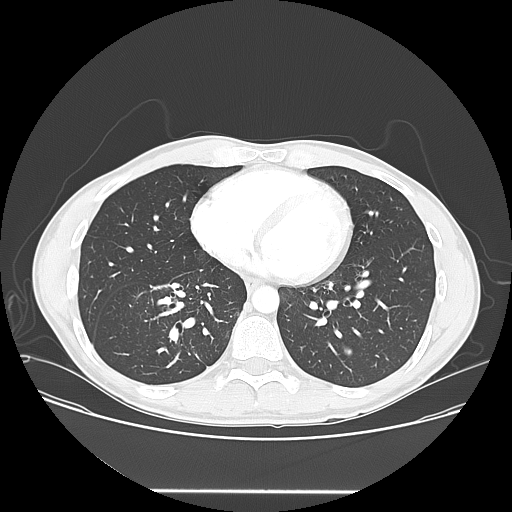
One axial slice (67 of 150, counting up from the lowest) of a chest CT acquired at 120 kVp with the LUNG kernel; the image is 400 mm wide and the slice is 2.50 mm thick.
Pulmonary nodule outlined by all four readers, three of them on this slice; box left=343, top=345, right=353, bottom=356 (the union of the readers' outlines on this slice); median longest diameter on this slice 8.9 mm (readers' outlines 7.8–10.2 mm). Ratings, median across the readers with their spread, for the whole nodule: median texture 5/5 (solid) (readers ranged 4/5 to 5/5 (solid)); median margin 5/5 (circumscribed) (readers ranged 4/5 to 5/5 (circumscribed)); sphericity 2.5/5 at the median of four readers, spread 2/5 to 5/5 (round); calcification absent, all four readers agreeing; internal structure soft tissue, all four readers agreeing; median subtlety 4/5 (readers ranged 3–5); median malignancy likelihood 3/5 (readers ranged 2–4). Scale key (1–5): texture non-solid→solid, margin indistinct→circumscribed, sphericity linear→round, subtlety extremely subtle→obvious, malignancy likelihood highly unlikely→highly suspicious of cancer. Box edges are in pixels from the top-left corner of the image.